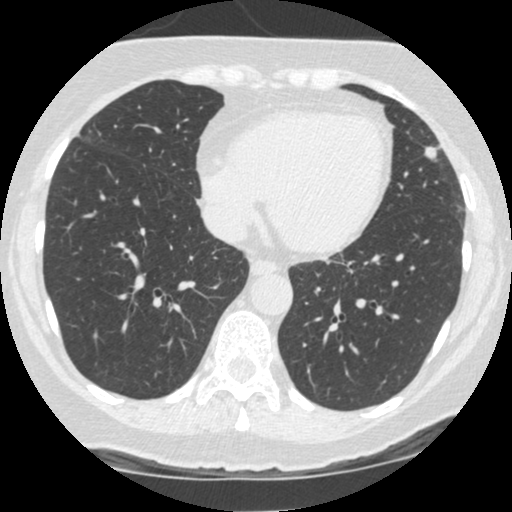
Axial slice 157 of 481 of a chest CT (slice 1 is the lowest), reconstructed with the STANDARD kernel at 120 kVp; 1.25 mm slice thickness and 300 mm image width.
Pulmonary nodule at left=423, top=146, right=437, bottom=161 (box = the union of the readers' outlines on this slice), outlined by all four readers; longest diameter on this slice 9.3 mm on average over the four outlines (8.7–10.2 mm). The readers' prevailing ratings and who disagreed, for the whole nodule: texture 5/5 (solid) from all four readers; most readers (three of four) put margin at 5/5 (circumscribed), others 4/5 (one); sphericity 4/5 by three of four readers; the rest gave 5/5 (round) (one); calcification absent from all four readers; internal structure soft tissue from all four readers; subtlety 5/5 by three of four readers; the rest gave 4/5 (one); malignancy likelihood split among the readers: 2/5 (one), 3/5 (one), 4/5 (one), 5/5 (one). Scale key (1–5): texture non-solid→solid, margin indistinct→circumscribed, sphericity linear→round, subtlety extremely subtle→obvious, malignancy likelihood highly unlikely→highly suspicious of cancer. Box edges are in pixels from the top-left corner of the image.